Axial slice 67 of 127 of a chest CT (slice 1 is the lowest), reconstructed with the STANDARD kernel at 120 kVp; 2.50 mm slice thickness and 440 mm image width.
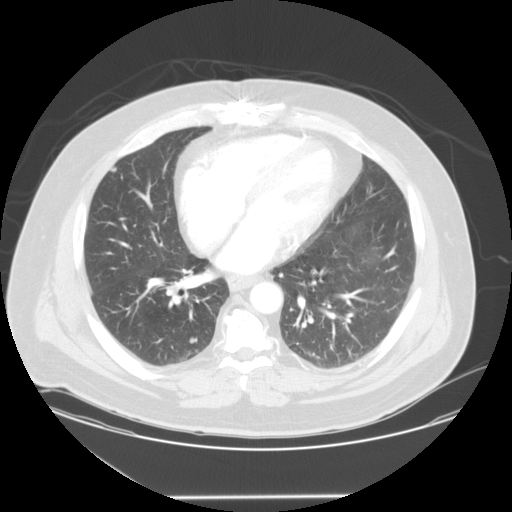
Two pulmonary nodules are outlined on this slice; from the image's left to its right: (1) Pulmonary nodule, outlined by two of the four readers. Box on this slice left=110, top=166, right=117, bottom=172, the union of the readers' outlines on this slice; median longest diameter on this slice 6.0 mm (readers' outlines 5.5–6.5 mm). Median ratings and the readers' spread, for the whole nodule: texture 5/5 (solid), both readers agreeing; median margin 2.5/5 (readers ranged 2/5 to 3/5); median sphericity 3/5 (ovoid) (readers ranged 2/5 to 4/5); calcification absent from both readers; internal structure soft tissue from both readers; median subtlety 3.5/5 (readers ranged 3–4); median malignancy likelihood 2.5/5 (readers ranged 2–3). (2) Pulmonary nodule at left=189, top=337, right=194, bottom=344 (box = the union of the readers' outlines on this slice), outlined by all four readers; longest diameter on this slice 5.8 mm on average over the four outlines (5.5–6.5 mm). Ratings, by the readers' most common answer with dissent counted, for the whole nodule: texture 5/5 (solid) from all four readers; margin split among the readers: 4/5 (two), 5/5 (circumscribed) (two); sphericity 4/5 by two of four readers; the rest gave 3/5 (ovoid) (one), 5/5 (round) (one); calcification absent from all four readers; internal structure soft tissue from all four readers; subtlety 4/5 by three of four readers; the rest gave 3/5 (one); malignancy likelihood split among the readers: 2/5 (two), 3/5 (two). Scale key (1–5): texture non-solid→solid, margin indistinct→circumscribed, sphericity linear→round, subtlety extremely subtle→obvious, malignancy likelihood highly unlikely→highly suspicious of cancer. Box edges are in pixels from the top-left corner of the image.